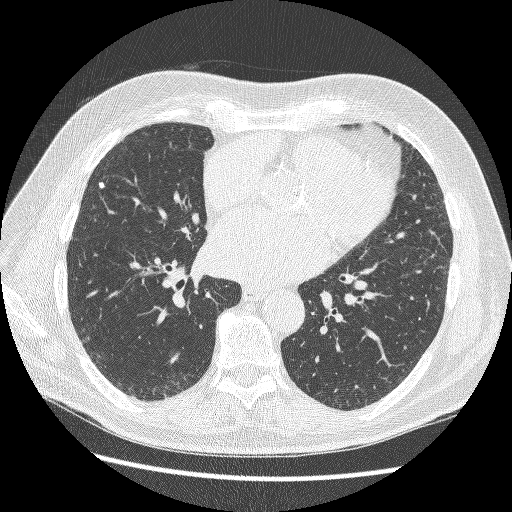
Axial slice 122 of 264 of a chest CT (slice 1 is the lowest), reconstructed with the BONE kernel at 120 kVp; 1.25 mm slice thickness and 360 mm image width.
Pulmonary nodule at left=97, top=181, right=105, bottom=189 (box = the union of the readers' outlines on this slice), outlined by all four readers; the four outlines give a longest diameter on this slice between 4.5 and 6.3 mm. Ratings across the readers, for the whole nodule: texture 5/5 (solid), all four readers agreeing; margin 5/5 (circumscribed), all four readers agreeing; sphericity from 4/5 to 5/5 (round) across the four readers; calcification solid calcification from all four readers; internal structure soft tissue from all four readers; subtlety 2–5/5 (the readers disagree); malignancy likelihood 1/5, all four readers agreeing. Scale key (1–5): texture non-solid→solid, margin indistinct→circumscribed, sphericity linear→round, subtlety extremely subtle→obvious, malignancy likelihood highly unlikely→highly suspicious of cancer. Box edges are in pixels from the top-left corner of the image.